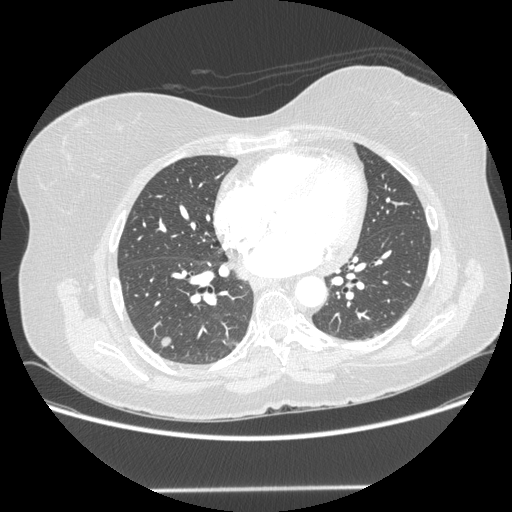
Slice 90/214 of a chest CT, counting up from the lowest; image width 400 mm, slice thickness 1.25 mm. Pulmonary nodule, outlined by all four readers. Box on this slice left=160, top=336, right=171, bottom=347, the union of the readers' outlines on this slice; longest diameter on this slice 8.9–10.0 mm across the four outlines. Ratings across the readers, for the whole nodule: texture 5/5 (solid) from all four readers; margin from 4/5 to 5/5 (circumscribed) across the four readers; sphericity from 3/5 (ovoid) to 5/5 (round) across the four readers; calcification absent, all four readers agreeing; internal structure soft tissue, all four readers agreeing; subtlety from 3/5 to 5/5 across the four readers; malignancy likelihood rated between 2 and 4 out of 5 by the four readers. Scale key (1–5): texture non-solid→solid, margin indistinct→circumscribed, sphericity linear→round, subtlety extremely subtle→obvious, malignancy likelihood highly unlikely→highly suspicious of cancer. Box edges are in pixels from the top-left corner of the image.
Tube voltage 120 kVp; convolution kernel STANDARD.